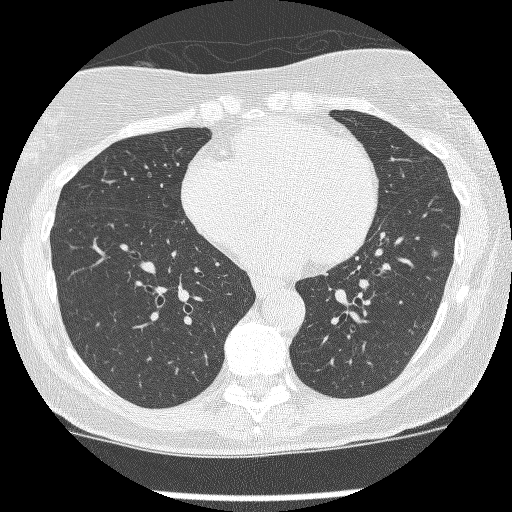
This is axial slice 114 of 257 (slice 1 is the lowest) of a chest CT; the image is 295 mm wide and the slice is 1.25 mm thick. Pulmonary nodule at left=430, top=250, right=439, bottom=257 (box = the union of the readers' outlines on this slice), outlined by three of the four readers; longest diameter on this slice 5.0 mm on average over the three outlines (4.6–5.3 mm). The readers' prevailing ratings and who disagreed, for the whole nodule: texture split among the readers: 1/5 (non-solid) (one), 2/5 (one), 5/5 (solid) (one); margin split among the readers: 1/5 (indistinct) (one), 2/5 (one), 4/5 (one); sphericity 3/5 (ovoid) by two of three readers; the rest gave 2/5 (one); calcification absent, all three readers agreeing; internal structure soft tissue from all three readers; subtlety split among the readers: 1/5 (one), 3/5 (one), 5/5 (one); most readers (two of three) put malignancy likelihood at 3/5, others 4/5 (one). Scale key (1–5): texture non-solid→solid, margin indistinct→circumscribed, sphericity linear→round, subtlety extremely subtle→obvious, malignancy likelihood highly unlikely→highly suspicious of cancer. Box edges are in pixels from the top-left corner of the image.
Scan settings: 120 kVp, BONE reconstruction kernel.